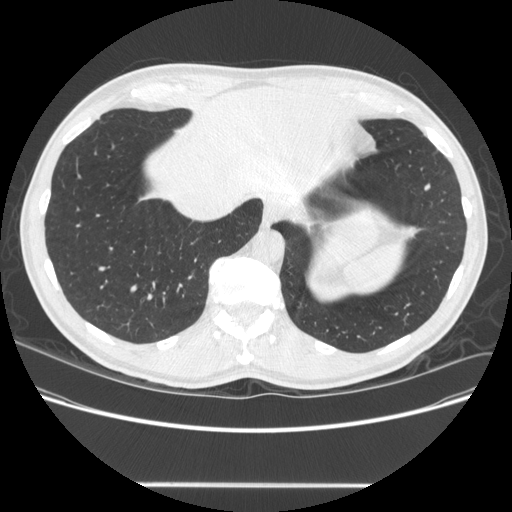
Axial chest CT slice 120 of 567 (counted from the lowest slice); tube voltage 120 kVp, convolution kernel STANDARD; slices 1.25 mm thick, image width 380 mm.
Pulmonary nodule outlined by all four readers; box left=423, top=183, right=431, bottom=193 (the union of the readers' outlines on this slice); longest diameter on this slice 6.4–7.6 mm across the four outlines. The readers' ratings, as ranges where they differ, for the whole nodule: texture 5/5 (solid), all four readers agreeing; margin from 4/5 to 5/5 (circumscribed) across the four readers; sphericity from 2/5 to 3/5 (ovoid) across the four readers; calcification: absent (three), solid calcification (one); internal structure soft tissue, all four readers agreeing; subtlety 3–4/5 (the readers disagree); malignancy likelihood from 1/5 to 3/5 across the four readers. Scale key (1–5): texture non-solid→solid, margin indistinct→circumscribed, sphericity linear→round, subtlety extremely subtle→obvious, malignancy likelihood highly unlikely→highly suspicious of cancer. Box edges are in pixels from the top-left corner of the image.